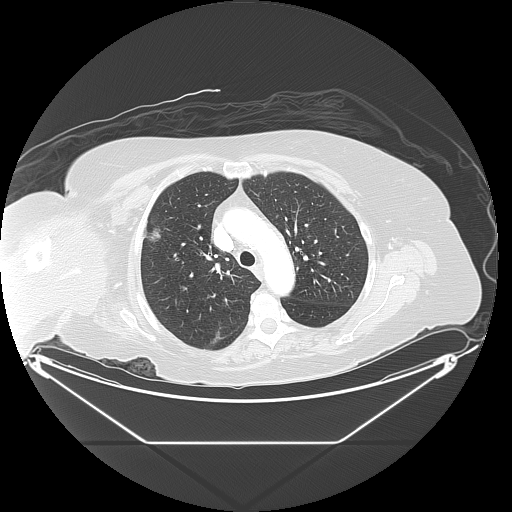
Axial slice 105 of 133 of a chest CT (slice 1 is the lowest), reconstructed with the LUNG kernel at 120 kVp; 2.50 mm slice thickness and 500 mm image width.
Pulmonary nodule outlined by all four readers; box left=146, top=228, right=161, bottom=242 (the union of the readers' outlines on this slice); median longest diameter on this slice 15.0 mm (readers' outlines 11.8–15.4 mm). Ratings, median across the readers with their spread, for the whole nodule: texture 5/5 (solid) at the median of four readers, spread 4/5 to 5/5 (solid); median margin 4.5/5 (readers ranged 4/5 to 5/5 (circumscribed)); median sphericity 3.5/5 (readers ranged 3/5 (ovoid) to 5/5 (round)); calcification absent from all four readers; internal structure soft tissue from all four readers; subtlety 5/5, all four readers agreeing; median malignancy likelihood 5/5 (readers ranged 4–5). Scale key (1–5): texture non-solid→solid, margin indistinct→circumscribed, sphericity linear→round, subtlety extremely subtle→obvious, malignancy likelihood highly unlikely→highly suspicious of cancer. Box edges are in pixels from the top-left corner of the image.